Chest CT, axial plane, 120 kVp, kernel STANDARD. Slice 418/583 from the bottom of the scan; thickness 1.25 mm; image width 360 mm.
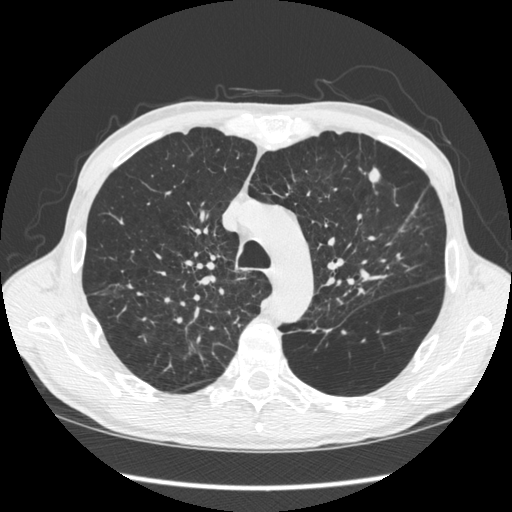
Pulmonary nodule at left=368, top=166, right=381, bottom=184 (box = the union of the readers' outlines on this slice), outlined by all four readers; median longest diameter on this slice 11.2 mm (readers' outlines 9.2–12.8 mm). Ratings, median across the readers with their spread, for the whole nodule: texture 5/5 (solid) from all four readers; median margin 4.5/5 (readers ranged 3/5 to 5/5 (circumscribed)); median sphericity 3/5 (ovoid) (readers ranged 2/5 to 5/5 (round)); calcification absent, all four readers agreeing; internal structure soft tissue, all four readers agreeing; median subtlety 4.5/5 (readers ranged 3–5); malignancy likelihood 4.5/5 at the median of four readers, spread 2–5. Scale key (1–5): texture non-solid→solid, margin indistinct→circumscribed, sphericity linear→round, subtlety extremely subtle→obvious, malignancy likelihood highly unlikely→highly suspicious of cancer. Box edges are in pixels from the top-left corner of the image.